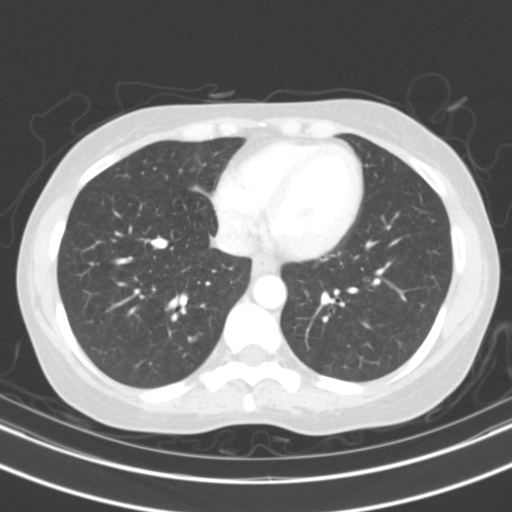
Axial slice 45 of 108 of a chest CT (slice 1 is the lowest), reconstructed with the B31s kernel at 130 kVp; 3.00 mm slice thickness and 322 mm image width.
Two pulmonary nodules on this slice, listed from the image's left to its right. (1) Pulmonary nodule outlined by all four readers; box left=150, top=237, right=168, bottom=249 (the union of the readers' outlines on this slice); longest diameter on this slice 10.9 mm on average over the four outlines (10.2–11.5 mm). Ratings, by the readers' most common answer with dissent counted, for the whole nodule: texture 5/5 (solid) from all four readers; margin 5/5 (circumscribed) by three of four readers; the rest gave 4/5 (one); sphericity 3/5 (ovoid) by two of four readers; the rest gave 2/5 (one), 4/5 (one); calcification solid calcification, all four readers agreeing; internal structure soft tissue from all four readers; subtlety 4/5 by two of four readers; the rest gave 2/5 (one), 5/5 (one); malignancy likelihood 1/5 from all four readers. (2) Pulmonary nodule at left=188, top=336, right=197, bottom=342 (box = the union of the readers' outlines on this slice), outlined by all four readers, three of them on this slice; median longest diameter on this slice 6.5 mm (readers' outlines 4.9–6.8 mm). Ratings, median across the readers with their spread, for the whole nodule: texture 5/5 (solid), all four readers agreeing; margin 5/5 (circumscribed) at the median of four readers, spread 4/5 to 5/5 (circumscribed); median sphericity 3.5/5 (readers ranged 3/5 (ovoid) to 5/5 (round)); calcification solid calcification, all four readers agreeing; internal structure soft tissue from all four readers; subtlety 4/5 at the median of four readers, spread 4–5; malignancy likelihood 1/5, all four readers agreeing. Scale key (1–5): texture non-solid→solid, margin indistinct→circumscribed, sphericity linear→round, subtlety extremely subtle→obvious, malignancy likelihood highly unlikely→highly suspicious of cancer. Box edges are in pixels from the top-left corner of the image.